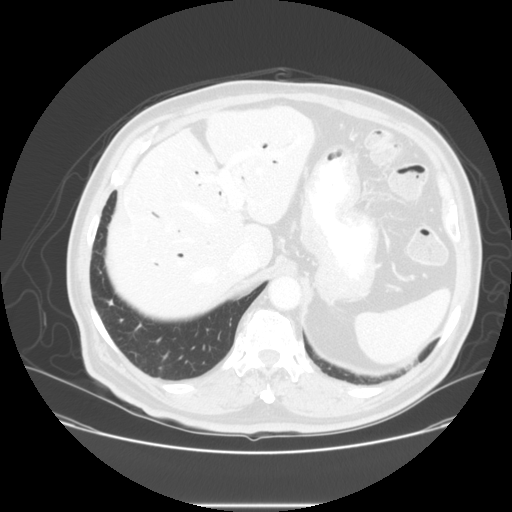
One axial slice (36 of 133, counting up from the lowest) of a chest CT acquired at 140 kVp with the STANDARD kernel; the image is 400 mm wide and the slice is 2.50 mm thick.
Pulmonary nodule outlined by all four readers; box left=106, top=298, right=115, bottom=307 (the union of the readers' outlines on this slice); the four outlines give a longest diameter on this slice between 5.6 and 7.7 mm. Ratings across the readers, for the whole nodule: texture 5/5 (solid), all four readers agreeing; margin from 4/5 to 5/5 (circumscribed) across the four readers; sphericity from 2/5 to 5/5 (round) across the four readers; calcification absent from all four readers; internal structure soft tissue from all four readers; subtlety 3–4/5 (the readers disagree); malignancy likelihood 2–3/5 (the readers disagree). Scale key (1–5): texture non-solid→solid, margin indistinct→circumscribed, sphericity linear→round, subtlety extremely subtle→obvious, malignancy likelihood highly unlikely→highly suspicious of cancer. Box edges are in pixels from the top-left corner of the image.